Axial chest CT slice 76 of 116 (counted from the lowest slice); tube voltage 120 kVp, convolution kernel B31f; slices 3.00 mm thick, image width 280 mm.
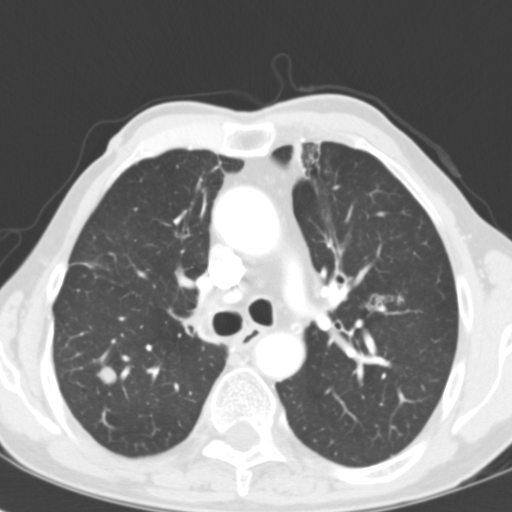
Pulmonary nodule, outlined by all four readers. Box on this slice left=95, top=364, right=119, bottom=386, the union of the readers' outlines on this slice; longest diameter on this slice 9.6–13.4 mm across the four outlines. The readers' ratings, as ranges where they differ, for the whole nodule: texture 5/5 (solid), all four readers agreeing; margin from 4/5 to 5/5 (circumscribed) across the four readers; sphericity from 4/5 to 5/5 (round) across the four readers; calcification absent from all four readers; internal structure: soft tissue (three), air (one); subtlety 5/5, all four readers agreeing; malignancy likelihood 3–5/5 (the readers disagree). Scale key (1–5): texture non-solid→solid, margin indistinct→circumscribed, sphericity linear→round, subtlety extremely subtle→obvious, malignancy likelihood highly unlikely→highly suspicious of cancer. Box edges are in pixels from the top-left corner of the image.